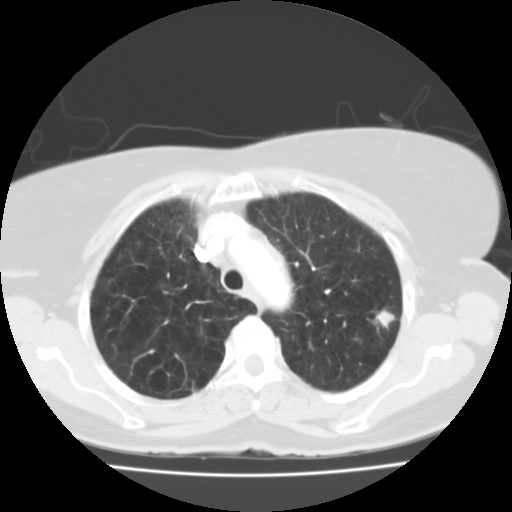
Axial chest CT slice 95 of 118 (counted from the lowest slice); 3.00 mm thick, image width 340 mm. Pulmonary nodule, outlined by all four readers. Box on this slice left=375, top=309, right=396, bottom=331, the union of the readers' outlines on this slice; longest diameter on this slice 13.7 mm on average over the four outlines (12.3–15.0 mm). The readers' prevailing ratings and who disagreed, for the whole nodule: texture 5/5 (solid) from all four readers; margin 4/5 by two of four readers; the rest gave 3/5 (one), 5/5 (circumscribed) (one); sphericity 4/5 by three of four readers; the rest gave 5/5 (round) (one); calcification absent, all four readers agreeing; internal structure soft tissue, all four readers agreeing; subtlety 5/5 from all four readers; most readers (three of four) put malignancy likelihood at 5/5, others 3/5 (one). Scale key (1–5): texture non-solid→solid, margin indistinct→circumscribed, sphericity linear→round, subtlety extremely subtle→obvious, malignancy likelihood highly unlikely→highly suspicious of cancer. Box edges are in pixels from the top-left corner of the image.
Tube voltage 135 kVp; convolution kernel FC01.